Axial chest CT slice 384 of 465 (counted from the lowest slice); tube voltage 120 kVp, convolution kernel STANDARD; slices 1.25 mm thick, image width 360 mm.
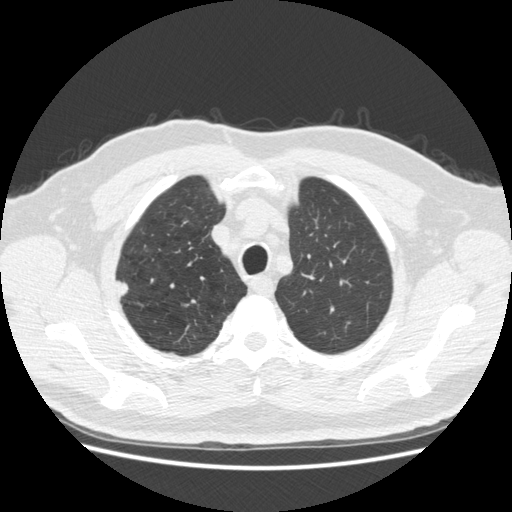
Pulmonary nodule, outlined by all four readers. Box on this slice left=115, top=279, right=129, bottom=299, the union of the readers' outlines on this slice; longest diameter on this slice 12.8 mm on average over the four outlines (10.7–14.2 mm). The readers' prevailing ratings and who disagreed, for the whole nodule: texture 5/5 (solid) from all four readers; most readers (three of four) put margin at 5/5 (circumscribed), others 4/5 (one); sphericity 3/5 (ovoid) by two of four readers; the rest gave 4/5 (one), 5/5 (round) (one); calcification absent from all four readers; internal structure soft tissue from all four readers; subtlety 5/5 by three of four readers; the rest gave 4/5 (one); malignancy likelihood 5/5 by two of four readers; the rest gave 2/5 (one), 3/5 (one). Scale key (1–5): texture non-solid→solid, margin indistinct→circumscribed, sphericity linear→round, subtlety extremely subtle→obvious, malignancy likelihood highly unlikely→highly suspicious of cancer. Box edges are in pixels from the top-left corner of the image.